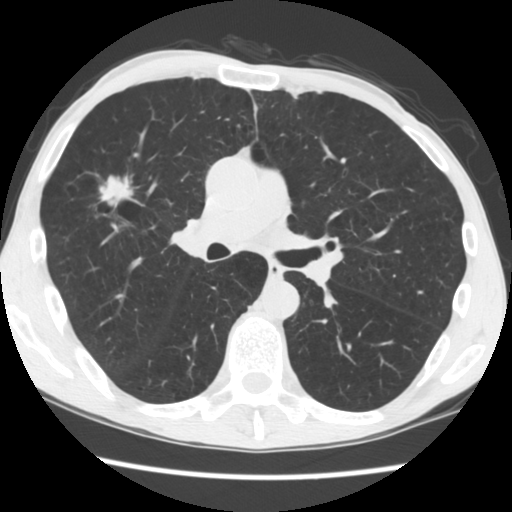
Axial slice 101 of 181 of a chest CT (slice 1 is the lowest), reconstructed with the STANDARD kernel at 120 kVp; 2.50 mm slice thickness and 330 mm image width.
Pulmonary nodule outlined by all four readers; box left=89, top=166, right=145, bottom=223 (the union of the readers' outlines on this slice); median longest diameter on this slice 27.7 mm (readers' outlines 22.0–39.9 mm). Median ratings and the readers' spread, for the whole nodule: median texture 4/5 (readers ranged 4/5 to 5/5 (solid)); margin 3/5 at the median of four readers, spread 2/5 to 4/5; sphericity 3.5/5 at the median of four readers, spread 2/5 to 5/5 (round); calcification absent from all four readers; internal structure soft tissue, all four readers agreeing; subtlety 5/5 from all four readers; malignancy likelihood 5/5, all four readers agreeing. Scale key (1–5): texture non-solid→solid, margin indistinct→circumscribed, sphericity linear→round, subtlety extremely subtle→obvious, malignancy likelihood highly unlikely→highly suspicious of cancer. Box edges are in pixels from the top-left corner of the image.